One axial slice (264 of 381, counting up from the lowest) of a chest CT acquired at 120 kVp with the STANDARD kernel; the image is 320 mm wide and the slice is 1.25 mm thick.
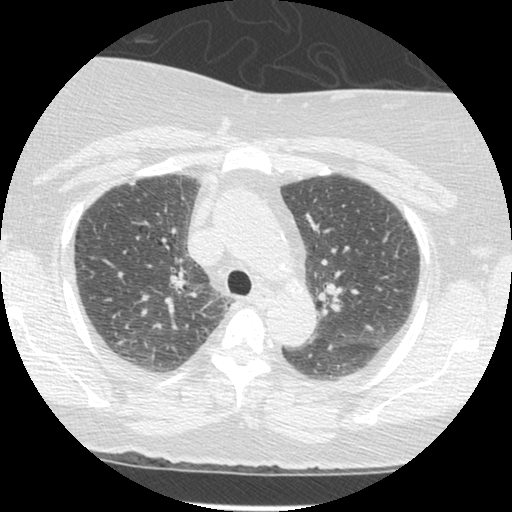
Pulmonary nodule at left=128, top=181, right=134, bottom=186 (box = that reader's outline on this slice), outlined by one of the four readers; longest diameter on this slice 4.0 mm. That reader's ratings, for the whole nodule: texture 5/5 (solid); margin 5/5 (circumscribed); sphericity 3/5 (ovoid); calcification absent; internal structure soft tissue; subtlety 4/5; malignancy likelihood 3/5. Scale key (1–5): texture non-solid→solid, margin indistinct→circumscribed, sphericity linear→round, subtlety extremely subtle→obvious, malignancy likelihood highly unlikely→highly suspicious of cancer. Box edges are in pixels from the top-left corner of the image.